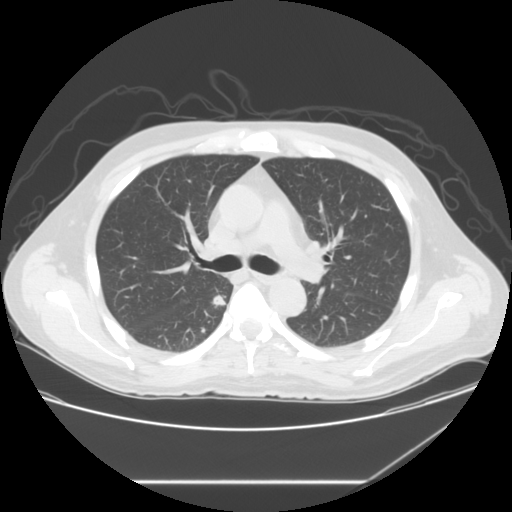
This is axial slice 91 of 133 (slice 1 is the lowest) of a chest CT; the image is 400 mm wide and the slice is 2.50 mm thick. Pulmonary nodule, outlined by two of the four readers. Box on this slice left=212, top=295, right=226, bottom=308, the union of the readers' outlines on this slice; median longest diameter on this slice 10.7 mm (readers' outlines 9.5–11.9 mm). Median ratings and the readers' spread, for the whole nodule: texture 5/5 (solid) from both readers; margin 3.5/5 at the median of two readers, spread 3/5 to 4/5; sphericity 3.5/5 at the median of two readers, spread 3/5 (ovoid) to 4/5; calcification absent from both readers; internal structure soft tissue, both readers agreeing; median subtlety 4.5/5 (readers ranged 4–5); median malignancy likelihood 4.5/5 (readers ranged 4–5). Scale key (1–5): texture non-solid→solid, margin indistinct→circumscribed, sphericity linear→round, subtlety extremely subtle→obvious, malignancy likelihood highly unlikely→highly suspicious of cancer. Box edges are in pixels from the top-left corner of the image.
Acquired at 120 kVp and reconstructed with the STANDARD kernel.